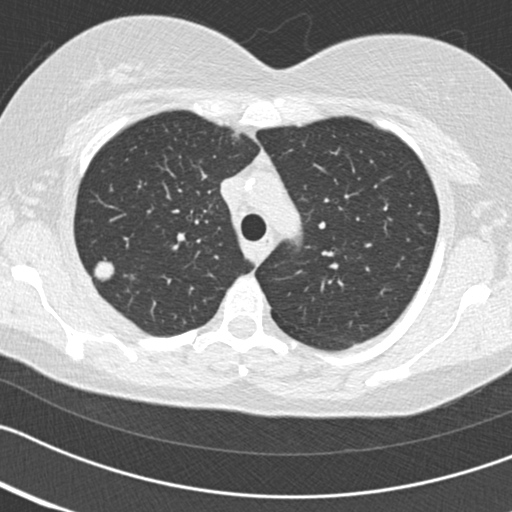
Axial slice 123 of 161 of a chest CT (slice 1 is the lowest), reconstructed with the B30f kernel at 120 kVp; 2.00 mm slice thickness and 300 mm image width.
Pulmonary nodule outlined by all four readers; box left=94, top=261, right=115, bottom=282 (the union of the readers' outlines on this slice); longest diameter on this slice 12.9 mm on average over the four outlines (11.4–13.8 mm). The readers' prevailing ratings and who disagreed, for the whole nodule: most readers (three of four) put texture at 5/5 (solid), others 4/5 (one); margin 5/5 (circumscribed) by three of four readers; the rest gave 4/5 (one); sphericity 5/5 (round) from all four readers; calcification split among the readers: central calcification (two), absent (two); internal structure soft tissue from all four readers; subtlety 5/5, all four readers agreeing; malignancy likelihood split among the readers: 1/5 (two), 3/5 (two). Scale key (1–5): texture non-solid→solid, margin indistinct→circumscribed, sphericity linear→round, subtlety extremely subtle→obvious, malignancy likelihood highly unlikely→highly suspicious of cancer. Box edges are in pixels from the top-left corner of the image.